Chest CT, axial plane, 120 kVp, kernel STANDARD. Slice 113/301 from the bottom of the scan; thickness 1.25 mm; image width 350 mm.
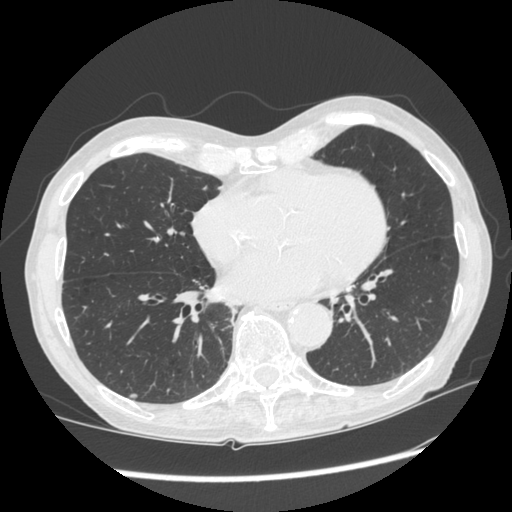
Pulmonary nodule outlined by all four readers; box left=128, top=393, right=138, bottom=399 (the union of the readers' outlines on this slice); longest diameter on this slice 6.6 mm on average over the four outlines (5.5–7.4 mm). The readers' prevailing ratings and who disagreed, for the whole nodule: texture 5/5 (solid) by three of four readers; the rest gave 1/5 (non-solid) (one); margin 4/5 by two of four readers; the rest gave 1/5 (indistinct) (one), 5/5 (circumscribed) (one); sphericity split among the readers: 2/5 (two), 3/5 (ovoid) (two); calcification absent from all four readers; internal structure soft tissue from all four readers; subtlety split among the readers: 1/5 (one), 3/5 (one), 4/5 (one), 5/5 (one); malignancy likelihood split among the readers: 2/5 (two), 3/5 (two). Scale key (1–5): texture non-solid→solid, margin indistinct→circumscribed, sphericity linear→round, subtlety extremely subtle→obvious, malignancy likelihood highly unlikely→highly suspicious of cancer. Box edges are in pixels from the top-left corner of the image.